Axial slice 56 of 133 of a chest CT (slice 1 is the lowest), reconstructed with the STANDARD kernel at 120 kVp; 2.50 mm slice thickness and 360 mm image width.
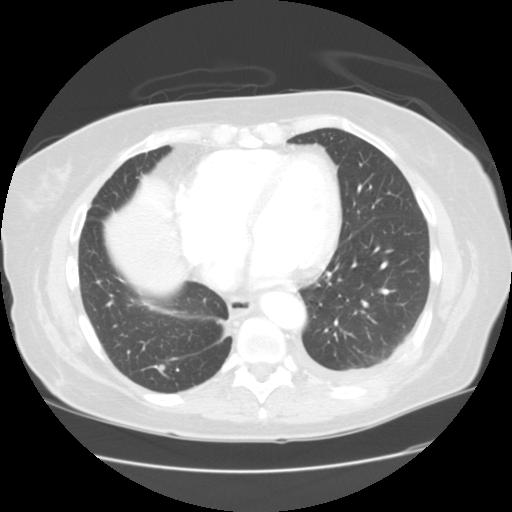
Pulmonary nodule outlined by one of the four readers; box left=157, top=363, right=165, bottom=370 (that reader's outline on this slice); longest diameter on this slice 6.6 mm. Ratings by that reader, for the whole nodule: texture 5/5 (solid); margin 5/5 (circumscribed); sphericity 4/5; calcification absent; internal structure soft tissue; subtlety 3/5; malignancy likelihood 2/5. Scale key (1–5): texture non-solid→solid, margin indistinct→circumscribed, sphericity linear→round, subtlety extremely subtle→obvious, malignancy likelihood highly unlikely→highly suspicious of cancer. Box edges are in pixels from the top-left corner of the image.